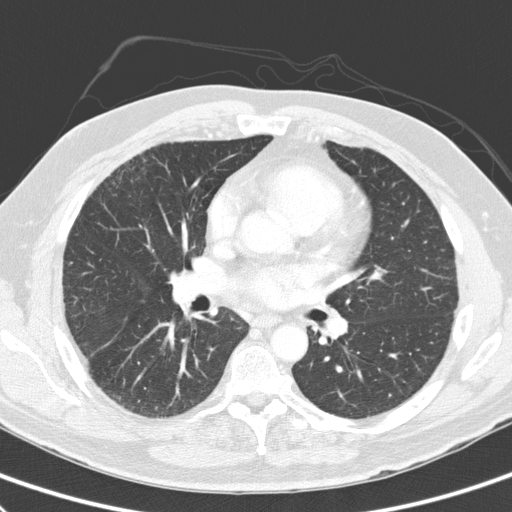
One axial slice (162 of 300, counting up from the lowest) of a chest CT acquired at 120 kVp with the D kernel; the image is 339 mm wide and the slice is 2.00 mm thick.
Pulmonary nodule outlined by three of the four readers, one of them on this slice; box left=140, top=299, right=144, bottom=303 (the one reader's outline on this slice); longest diameter on this slice 3.3 mm. The readers' ratings, as ranges where they differ, for the whole nodule: texture 5/5 (solid) from all three readers; margin 4/5, all three readers agreeing; sphericity from 3/5 (ovoid) to 4/5 across the three readers; calcification absent from all three readers; internal structure soft tissue from all three readers; subtlety 4–5/5 (the readers disagree); malignancy likelihood from 3/5 to 4/5 across the three readers. Scale key (1–5): texture non-solid→solid, margin indistinct→circumscribed, sphericity linear→round, subtlety extremely subtle→obvious, malignancy likelihood highly unlikely→highly suspicious of cancer. Box edges are in pixels from the top-left corner of the image.